Axial slice 33 of 109 of a chest CT (slice 1 is the lowest), reconstructed with the B31s kernel at 130 kVp; 3.00 mm slice thickness and 322 mm image width.
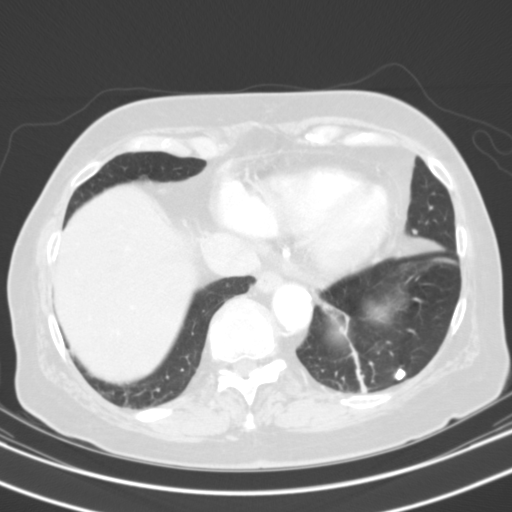
Pulmonary nodule outlined by all four readers; box left=393, top=367, right=406, bottom=382 (the union of the readers' outlines on this slice); longest diameter on this slice 8.3 mm on average over the four outlines (7.6–10.2 mm). The readers' prevailing ratings and who disagreed, for the whole nodule: texture 5/5 (solid), all four readers agreeing; margin 5/5 (circumscribed) from all four readers; most readers (three of four) put sphericity at 5/5 (round), others 4/5 (one); calcification solid calcification from all four readers; internal structure soft tissue, all four readers agreeing; subtlety 5/5, all four readers agreeing; malignancy likelihood 1/5 from all four readers. Scale key (1–5): texture non-solid→solid, margin indistinct→circumscribed, sphericity linear→round, subtlety extremely subtle→obvious, malignancy likelihood highly unlikely→highly suspicious of cancer. Box edges are in pixels from the top-left corner of the image.